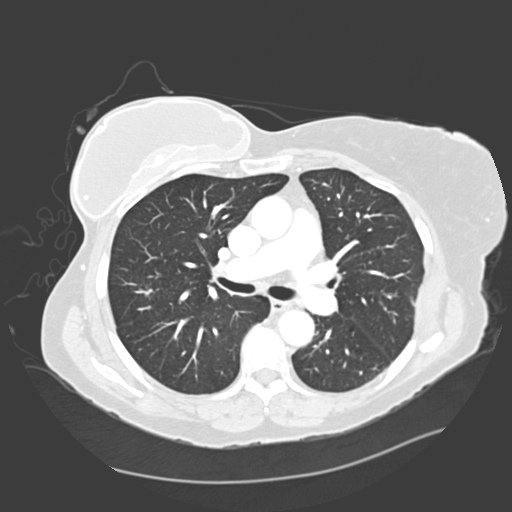
Axial slice 194 of 328 of a chest CT (slice 1 is the lowest), reconstructed with the D kernel at 120 kVp; 2.00 mm slice thickness and 380 mm image width.
Pulmonary nodule outlined by all four readers, three of them on this slice; box left=135, top=289, right=153, bottom=297 (the union of the readers' outlines on this slice); median longest diameter on this slice 12.2 mm (readers' outlines 1.7–13.5 mm). Median ratings and the readers' spread, for the whole nodule: texture 3.5/5 at the median of four readers, spread 3/5 (part-solid) to 5/5 (solid); median margin 2.5/5 (readers ranged 2/5 to 4/5); median sphericity 3/5 (ovoid) (readers ranged 2/5 to 3/5 (ovoid)); calcification absent, all four readers agreeing; internal structure soft tissue from all four readers; median subtlety 5/5 (readers ranged 4–5); malignancy likelihood 4/5 at the median of four readers, spread 3–5. Scale key (1–5): texture non-solid→solid, margin indistinct→circumscribed, sphericity linear→round, subtlety extremely subtle→obvious, malignancy likelihood highly unlikely→highly suspicious of cancer. Box edges are in pixels from the top-left corner of the image.